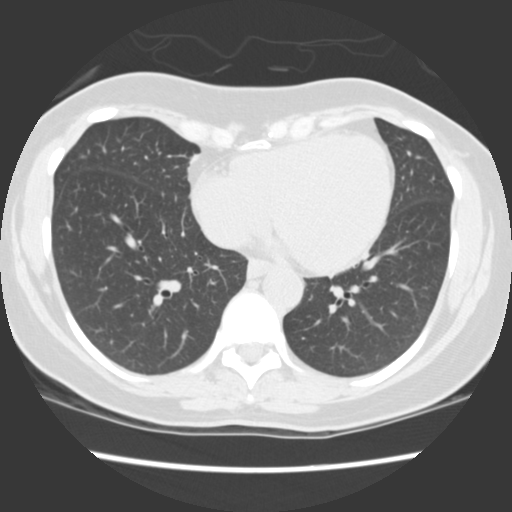
Chest CT, axial plane, 120 kVp, kernel STANDARD. Slice 45/140 from the bottom of the scan; thickness 2.50 mm; image width 310 mm.
This slice carries no reader outline of a nodule 3 mm or larger.